Axial slice 116 of 238 of a chest CT (slice 1 is the lowest), reconstructed with the STANDARD kernel at 120 kVp; 1.25 mm slice thickness and 320 mm image width.
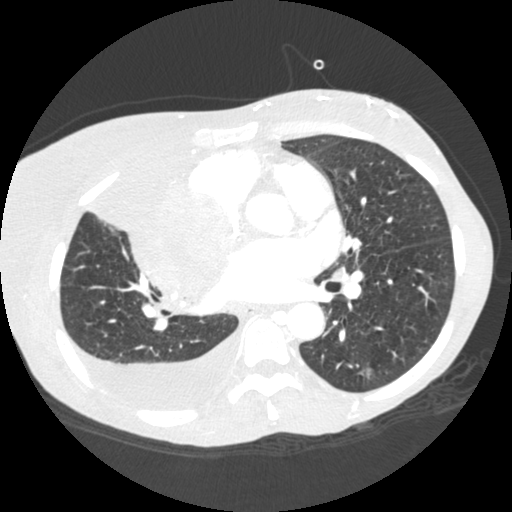
Pulmonary nodule outlined by all four readers, one of them on this slice; box left=362, top=366, right=375, bottom=379 (the one reader's outline on this slice); longest diameter on this slice 8.7 mm. Ratings, median across the readers with their spread, for the whole nodule: texture 5/5 (solid), all four readers agreeing; margin 4/5 from all four readers; median sphericity 4.5/5 (readers ranged 4/5 to 5/5 (round)); calcification absent, all four readers agreeing; internal structure soft tissue, all four readers agreeing; median subtlety 4.5/5 (readers ranged 4–5); median malignancy likelihood 4/5 (readers ranged 3–5). Scale key (1–5): texture non-solid→solid, margin indistinct→circumscribed, sphericity linear→round, subtlety extremely subtle→obvious, malignancy likelihood highly unlikely→highly suspicious of cancer. Box edges are in pixels from the top-left corner of the image.